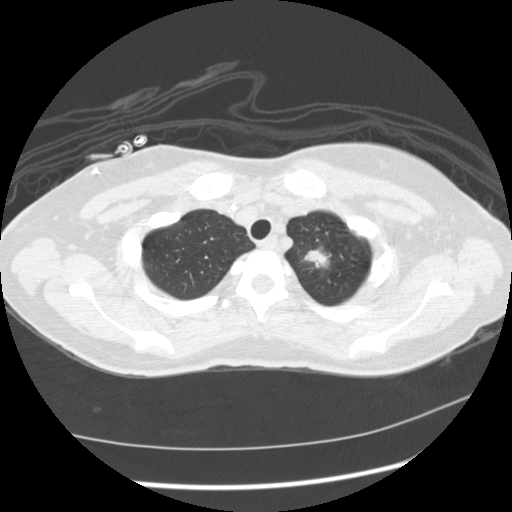
Chest CT, axial plane, 120 kVp, kernel STANDARD. Slice 176/209 from the bottom of the scan; thickness 1.25 mm; image width 355 mm.
Pulmonary nodule outlined by all four readers; box left=301, top=245, right=331, bottom=269 (the union of the readers' outlines on this slice); longest diameter on this slice 18.8 mm on average over the four outlines (16.9–20.4 mm). Ratings, by the readers' most common answer with dissent counted, for the whole nodule: texture 4/5 by three of four readers; the rest gave 5/5 (solid) (one); margin split among the readers: 3/5 (two), 4/5 (two); sphericity split among the readers: 2/5 (one), 3/5 (ovoid) (one), 4/5 (one), 5/5 (round) (one); calcification absent, all four readers agreeing; internal structure soft tissue from all four readers; subtlety 5/5 from all four readers; malignancy likelihood 5/5 by two of four readers; the rest gave 3/5 (one), 4/5 (one). Scale key (1–5): texture non-solid→solid, margin indistinct→circumscribed, sphericity linear→round, subtlety extremely subtle→obvious, malignancy likelihood highly unlikely→highly suspicious of cancer. Box edges are in pixels from the top-left corner of the image.